Axial chest CT slice 194 of 276 (counted from the lowest slice); tube voltage 120 kVp, convolution kernel D; slices 2.00 mm thick, image width 316 mm.
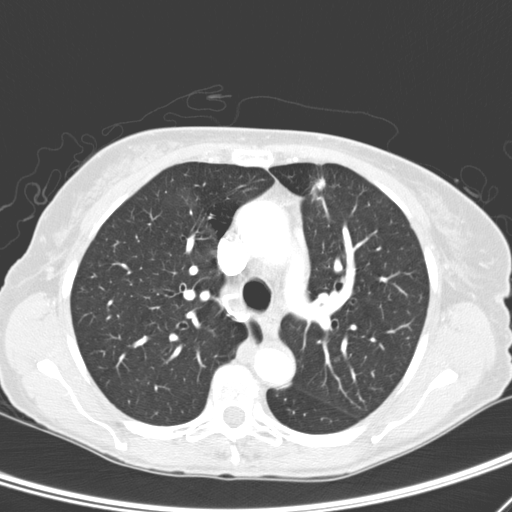
Pulmonary nodule outlined by three of the four readers; box left=309, top=175, right=327, bottom=199 (the union of the readers' outlines on this slice); longest diameter on this slice 13.1 mm on average over the three outlines (9.2–15.7 mm). Ratings, by the readers' most common answer with dissent counted, for the whole nodule: texture 4/5 by two of three readers; the rest gave 5/5 (solid) (one); most readers (two of three) put margin at 2/5, others 4/5 (one); sphericity 3/5 (ovoid) by two of three readers; the rest gave 4/5 (one); calcification absent, all three readers agreeing; internal structure soft tissue from all three readers; subtlety 5/5 from all three readers; malignancy likelihood 5/5 from all three readers. Scale key (1–5): texture non-solid→solid, margin indistinct→circumscribed, sphericity linear→round, subtlety extremely subtle→obvious, malignancy likelihood highly unlikely→highly suspicious of cancer. Box edges are in pixels from the top-left corner of the image.